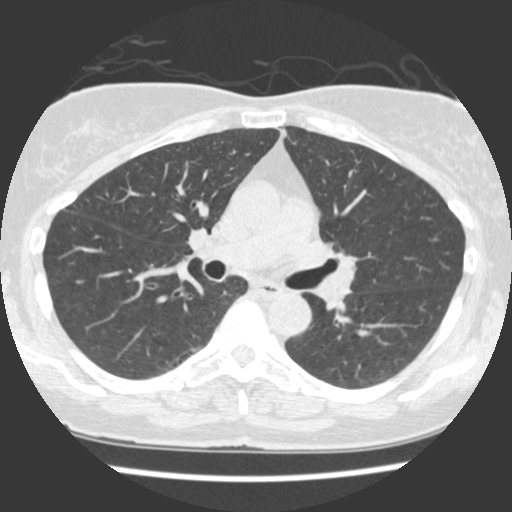
Axial chest CT slice 227 of 429 (counted from the lowest slice); tube voltage 120 kVp, convolution kernel STANDARD; slices 1.25 mm thick, image width 300 mm.
Pulmonary nodule at left=282, top=129, right=286, bottom=137 (box = that reader's outline on this slice), outlined by one of the four readers; longest diameter on this slice 5.2 mm. Ratings by that reader, for the whole nodule: texture 5/5 (solid); margin 2/5; sphericity 2/5; calcification absent; internal structure soft tissue; subtlety 2/5; malignancy likelihood 1/5. Scale key (1–5): texture non-solid→solid, margin indistinct→circumscribed, sphericity linear→round, subtlety extremely subtle→obvious, malignancy likelihood highly unlikely→highly suspicious of cancer. Box edges are in pixels from the top-left corner of the image.